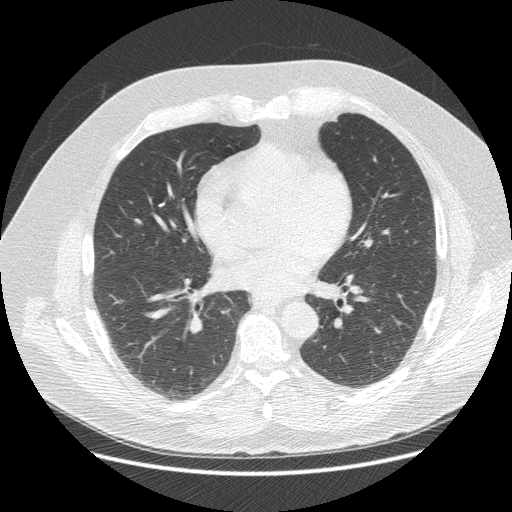
Axial chest CT slice 241 of 477 (counted from the lowest slice); tube voltage 120 kVp, convolution kernel STANDARD; slices 1.25 mm thick, image width 400 mm.
Pulmonary nodule at left=158, top=202, right=164, bottom=207 (box = the union of the readers' outlines on this slice), outlined by all four readers, two of them on this slice; longest diameter on this slice 4.5 mm on average over the two outlines (2.8–6.1 mm). Ratings, by the readers' most common answer with dissent counted, for the whole nodule: most readers (three of four) put texture at 5/5 (solid), others 4/5 (one); margin 5/5 (circumscribed) by three of four readers; the rest gave 4/5 (one); sphericity 3/5 (ovoid) by two of four readers; the rest gave 2/5 (one), 4/5 (one); calcification solid calcification by three of four readers, absent (one); internal structure soft tissue from all four readers; subtlety 5/5, all four readers agreeing; malignancy likelihood 1/5 by three of four readers; the rest gave 4/5 (one). Scale key (1–5): texture non-solid→solid, margin indistinct→circumscribed, sphericity linear→round, subtlety extremely subtle→obvious, malignancy likelihood highly unlikely→highly suspicious of cancer. Box edges are in pixels from the top-left corner of the image.